Chest CT, axial plane, 120 kVp, kernel BONE. Slice 89/252 from the bottom of the scan; thickness 1.25 mm; image width 360 mm.
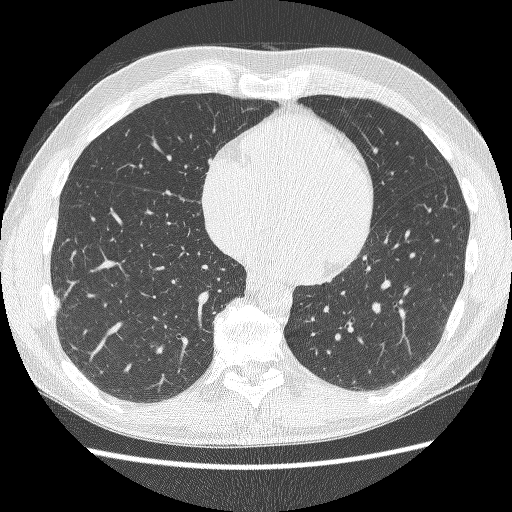
Pulmonary nodule at left=54, top=296, right=60, bottom=312 (box = the union of the readers' outlines on this slice), outlined by two of the four readers; median longest diameter on this slice 10.8 mm (readers' outlines 10.2–11.4 mm). Ratings, median across the readers with their spread, for the whole nodule: median texture 4.5/5 (readers ranged 4/5 to 5/5 (solid)); median margin 4/5 (readers ranged 3/5 to 5/5 (circumscribed)); median sphericity 2.5/5 (readers ranged 2/5 to 3/5 (ovoid)); calcification absent from both readers; internal structure soft tissue, both readers agreeing; median subtlety 3.5/5 (readers ranged 2–5); malignancy likelihood 2.5/5 at the median of two readers, spread 2–3. Scale key (1–5): texture non-solid→solid, margin indistinct→circumscribed, sphericity linear→round, subtlety extremely subtle→obvious, malignancy likelihood highly unlikely→highly suspicious of cancer. Box edges are in pixels from the top-left corner of the image.